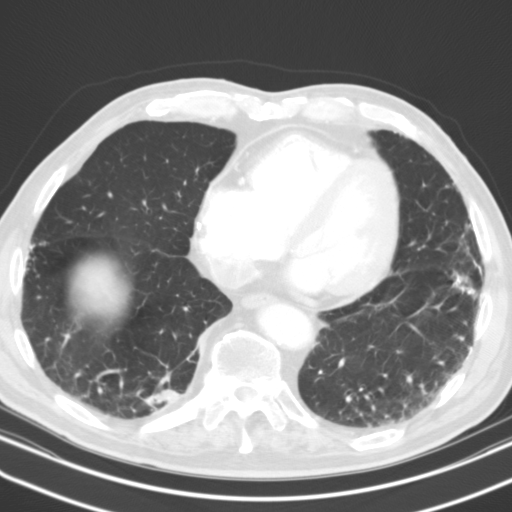
Axial chest CT slice 51 of 127 (counted from the lowest slice); tube voltage 130 kVp, convolution kernel B31s; slices 3.00 mm thick, image width 342 mm.
Pulmonary nodule outlined by two of the four readers; box left=148, top=389, right=181, bottom=404 (the union of the readers' outlines on this slice); median longest diameter on this slice 21.9 mm (readers' outlines 21.1–22.7 mm). Ratings, median across the readers with their spread, for the whole nodule: texture 5/5 (solid) from both readers; margin 4/5 from both readers; median sphericity 2.5/5 (readers ranged 2/5 to 3/5 (ovoid)); calcification absent from both readers; internal structure soft tissue, both readers agreeing; subtlety 5/5, both readers agreeing; malignancy likelihood 2.5/5 at the median of two readers, spread 2–3. Scale key (1–5): texture non-solid→solid, margin indistinct→circumscribed, sphericity linear→round, subtlety extremely subtle→obvious, malignancy likelihood highly unlikely→highly suspicious of cancer. Box edges are in pixels from the top-left corner of the image.